One axial slice (164 of 232, counting up from the lowest) of a chest CT acquired at 120 kVp with the STANDARD kernel; the image is 400 mm wide and the slice is 1.25 mm thick.
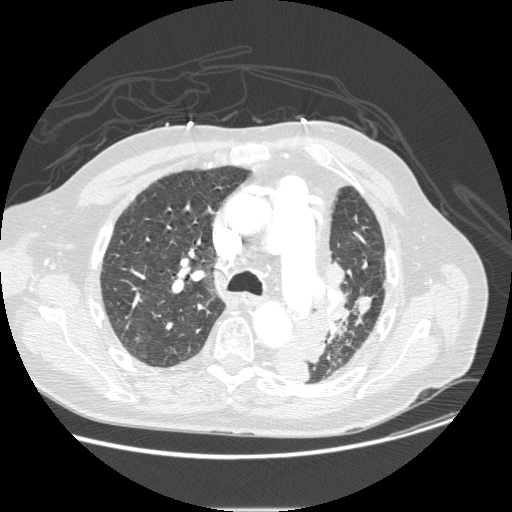
Pulmonary nodule at left=353, top=295, right=374, bottom=318 (box = the union of the readers' outlines on this slice), outlined by all four readers; the four outlines give a longest diameter on this slice between 14.7 and 21.3 mm. Ratings across the readers, for the whole nodule: texture 5/5 (solid) from all four readers; margin from 4/5 to 5/5 (circumscribed) across the four readers; sphericity 3/5 (ovoid), all four readers agreeing; calcification absent from all four readers; internal structure soft tissue, all four readers agreeing; subtlety rated between 4 and 5 out of 5 by the four readers; malignancy likelihood rated between 2 and 5 out of 5 by the four readers. Scale key (1–5): texture non-solid→solid, margin indistinct→circumscribed, sphericity linear→round, subtlety extremely subtle→obvious, malignancy likelihood highly unlikely→highly suspicious of cancer. Box edges are in pixels from the top-left corner of the image.